Axial slice 61 of 197 of a chest CT (slice 1 is the lowest), reconstructed with the STANDARD kernel at 120 kVp; 1.25 mm slice thickness and 440 mm image width.
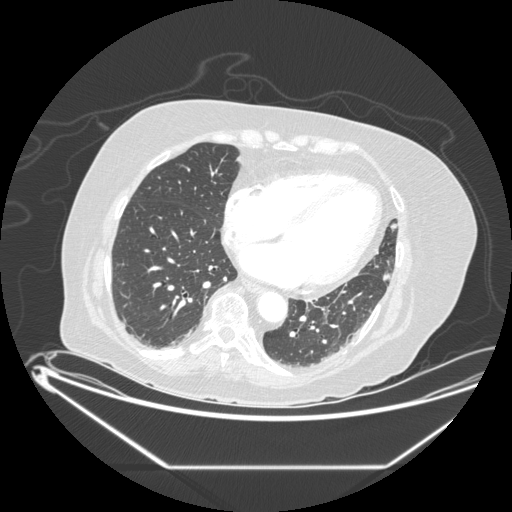
Pulmonary nodule, outlined by three of the four readers. Box on this slice left=389, top=222, right=397, bottom=232, the union of the readers' outlines on this slice; longest diameter on this slice 7.3 mm on average over the three outlines (5.5–9.0 mm). The readers' prevailing ratings and who disagreed, for the whole nodule: texture 5/5 (solid) from all three readers; most readers (two of three) put margin at 4/5, others 5/5 (circumscribed) (one); most readers (two of three) put sphericity at 4/5, others 5/5 (round) (one); calcification absent from all three readers; internal structure soft tissue, all three readers agreeing; most readers (two of three) put subtlety at 3/5, others 4/5 (one); malignancy likelihood 3/5 by two of three readers; the rest gave 2/5 (one). Scale key (1–5): texture non-solid→solid, margin indistinct→circumscribed, sphericity linear→round, subtlety extremely subtle→obvious, malignancy likelihood highly unlikely→highly suspicious of cancer. Box edges are in pixels from the top-left corner of the image.